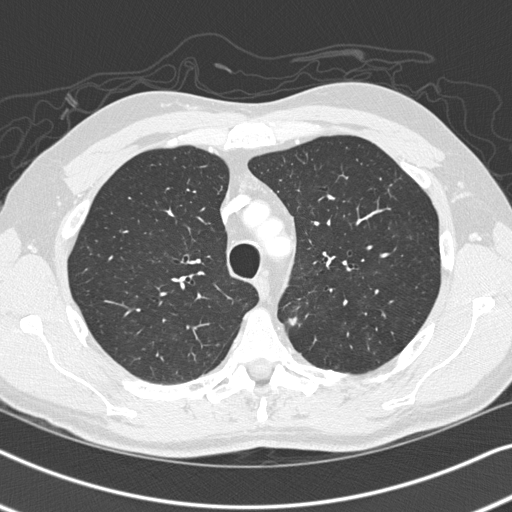
Axial chest CT slice 247 of 326 (counted from the lowest slice); tube voltage 120 kVp, convolution kernel B45f; slices 1.00 mm thick, image width 330 mm.
Pulmonary nodule, outlined by three of the four readers. Box on this slice left=285, top=316, right=297, bottom=330, the union of the readers' outlines on this slice; median longest diameter on this slice 7.8 mm (readers' outlines 6.4–11.1 mm). Ratings, median across the readers with their spread, for the whole nodule: texture 5/5 (solid) at the median of three readers, spread 4/5 to 5/5 (solid); margin 4/5 at the median of three readers, spread 3/5 to 5/5 (circumscribed); sphericity 3/5 (ovoid) at the median of three readers, spread 2/5 to 5/5 (round); calcification absent from all three readers; internal structure soft tissue from all three readers; subtlety 4/5 at the median of three readers, spread 3–5; median malignancy likelihood 2/5 (readers ranged 2–3). Scale key (1–5): texture non-solid→solid, margin indistinct→circumscribed, sphericity linear→round, subtlety extremely subtle→obvious, malignancy likelihood highly unlikely→highly suspicious of cancer. Box edges are in pixels from the top-left corner of the image.